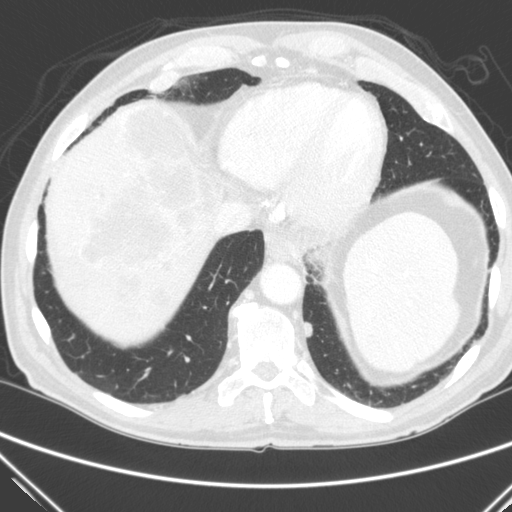
Chest CT, axial plane, 120 kVp, kernel C. Slice 58/290 from the bottom of the scan; thickness 2.00 mm; image width 349 mm.
Pulmonary nodule, outlined by all four readers. Box on this slice left=303, top=321, right=313, bottom=338, the union of the readers' outlines on this slice; longest diameter on this slice 11.1–12.5 mm across the four outlines. The readers' ratings, as ranges where they differ, for the whole nodule: texture 5/5 (solid) from all four readers; margin from 4/5 to 5/5 (circumscribed) across the four readers; sphericity from 2/5 to 4/5 across the four readers; calcification absent, all four readers agreeing; internal structure soft tissue, all four readers agreeing; subtlety from 3/5 to 5/5 across the four readers; malignancy likelihood rated between 3 and 4 out of 5 by the four readers. Scale key (1–5): texture non-solid→solid, margin indistinct→circumscribed, sphericity linear→round, subtlety extremely subtle→obvious, malignancy likelihood highly unlikely→highly suspicious of cancer. Box edges are in pixels from the top-left corner of the image.